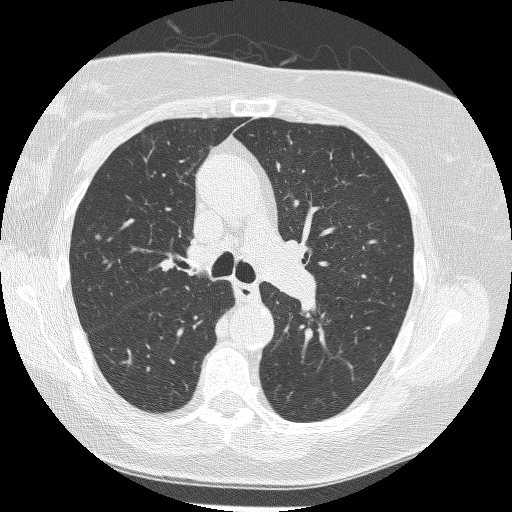
This is axial slice 162 of 240 (slice 1 is the lowest) of a chest CT; the image is 309 mm wide and the slice is 1.25 mm thick. Pulmonary nodule outlined by two of the four readers; box left=95, top=235, right=102, bottom=240 (the union of the readers' outlines on this slice); median longest diameter on this slice 4.5 mm (readers' outlines 4.4–4.7 mm). Median ratings and the readers' spread, for the whole nodule: texture 4.5/5 at the median of two readers, spread 4/5 to 5/5 (solid); median margin 4/5 (readers ranged 3/5 to 5/5 (circumscribed)); sphericity 3.5/5 at the median of two readers, spread 3/5 (ovoid) to 4/5; calcification absent from both readers; internal structure soft tissue from both readers; median subtlety 3.5/5 (readers ranged 3–4); malignancy likelihood 3/5 at the median of two readers, spread 2–4. Scale key (1–5): texture non-solid→solid, margin indistinct→circumscribed, sphericity linear→round, subtlety extremely subtle→obvious, malignancy likelihood highly unlikely→highly suspicious of cancer. Box edges are in pixels from the top-left corner of the image.
Tube voltage 120 kVp; convolution kernel BONE.